Chest CT, axial plane, 120 kVp, kernel LUNG. Slice 42/238 from the bottom of the scan; thickness 1.25 mm; image width 380 mm.
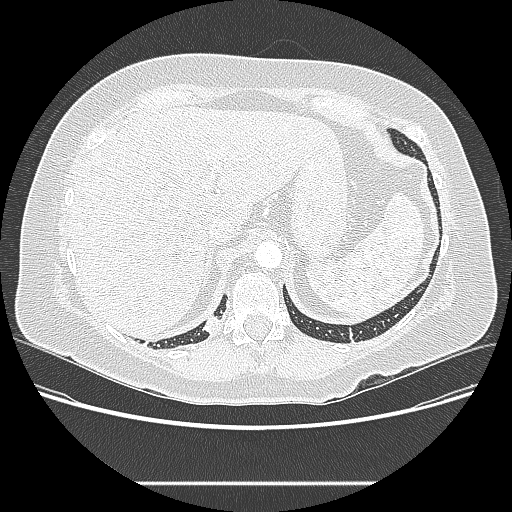
Pulmonary nodule, outlined by three of the four readers. Box on this slice left=202, top=314, right=221, bottom=333, the union of the readers' outlines on this slice; the three outlines give a longest diameter on this slice between 15.6 and 16.3 mm. The readers' ratings, as ranges where they differ, for the whole nodule: texture 5/5 (solid) from all three readers; margin from 4/5 to 5/5 (circumscribed) across the three readers; sphericity 3/5 (ovoid) from all three readers; calcification absent, all three readers agreeing; internal structure soft tissue from all three readers; subtlety rated between 3 and 4 out of 5 by the three readers; malignancy likelihood 3/5, all three readers agreeing. Scale key (1–5): texture non-solid→solid, margin indistinct→circumscribed, sphericity linear→round, subtlety extremely subtle→obvious, malignancy likelihood highly unlikely→highly suspicious of cancer. Box edges are in pixels from the top-left corner of the image.